Chest CT, axial plane, 120 kVp, kernel LUNG. Slice 113/145 from the bottom of the scan; thickness 2.50 mm; image width 400 mm.
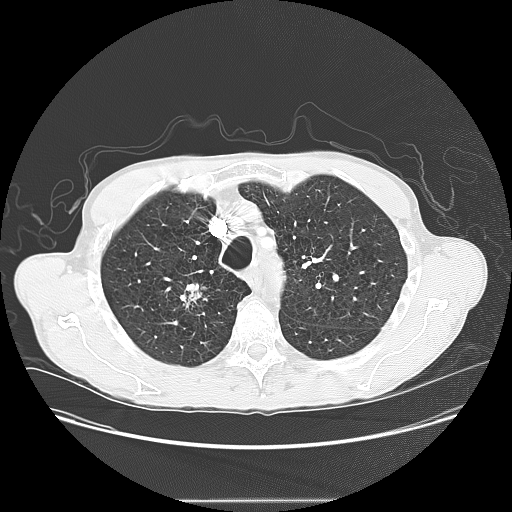
Pulmonary nodule outlined by all four readers; box left=179, top=282, right=208, bottom=312 (the union of the readers' outlines on this slice); longest diameter on this slice 21.9 mm on average over the four outlines (16.5–25.6 mm). Ratings, by the readers' most common answer with dissent counted, for the whole nodule: most readers (three of four) put texture at 5/5 (solid), others 4/5 (one); margin 3/5 by two of four readers; the rest gave 2/5 (one), 4/5 (one); sphericity 4/5 by two of four readers; the rest gave 3/5 (ovoid) (one), 5/5 (round) (one); calcification absent from all four readers; internal structure soft tissue, all four readers agreeing; subtlety 5/5, all four readers agreeing; malignancy likelihood 5/5 by three of four readers; the rest gave 4/5 (one). Scale key (1–5): texture non-solid→solid, margin indistinct→circumscribed, sphericity linear→round, subtlety extremely subtle→obvious, malignancy likelihood highly unlikely→highly suspicious of cancer. Box edges are in pixels from the top-left corner of the image.